Axial slice 139 of 241 of a chest CT (slice 1 is the lowest), reconstructed with the BONE kernel at 120 kVp; 1.25 mm slice thickness and 302 mm image width.
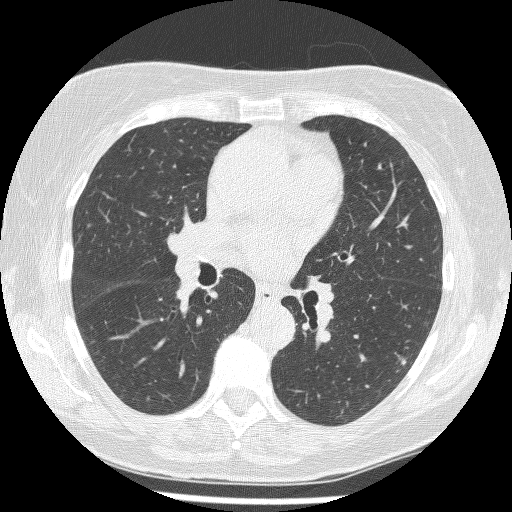
Pulmonary nodule, outlined by all four readers, three of them on this slice. Box on this slice left=398, top=356, right=408, bottom=367, the union of the readers' outlines on this slice; longest diameter on this slice 6.7 mm on average over the three outlines (5.8–7.4 mm). The readers' prevailing ratings and who disagreed, for the whole nodule: texture 4/5 by three of four readers; the rest gave 5/5 (solid) (one); margin 2/5 by two of four readers; the rest gave 1/5 (indistinct) (one), 3/5 (one); sphericity 3/5 (ovoid) by two of four readers; the rest gave 4/5 (one), 5/5 (round) (one); calcification absent from all four readers; internal structure soft tissue, all four readers agreeing; most readers (three of four) put subtlety at 4/5, others 5/5 (one); malignancy likelihood 4/5 by two of four readers; the rest gave 3/5 (one), 5/5 (one). Scale key (1–5): texture non-solid→solid, margin indistinct→circumscribed, sphericity linear→round, subtlety extremely subtle→obvious, malignancy likelihood highly unlikely→highly suspicious of cancer. Box edges are in pixels from the top-left corner of the image.